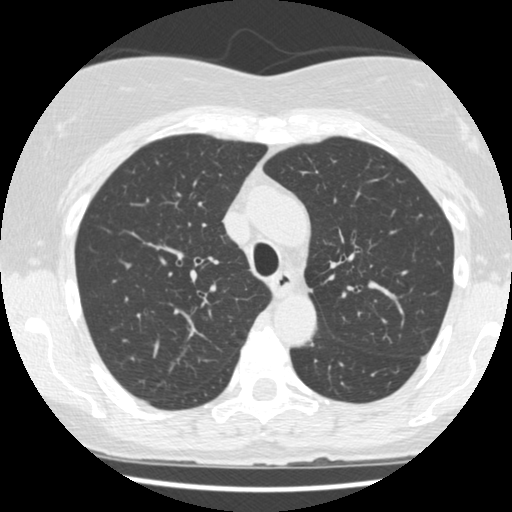
Axial chest CT slice 336 of 477 (counted from the lowest slice); tube voltage 120 kVp, convolution kernel STANDARD; slices 1.25 mm thick, image width 320 mm.
This slice carries no reader outline of a nodule 3 mm or larger.